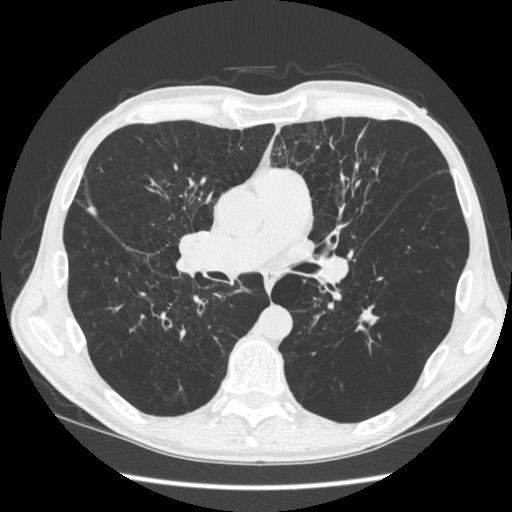
Chest CT, axial plane, 120 kVp, kernel STANDARD. Slice 323/583 from the bottom of the scan; thickness 1.25 mm; image width 360 mm.
Pulmonary nodule outlined by two of the four readers; box left=356, top=305, right=378, bottom=332 (the union of the readers' outlines on this slice); median longest diameter on this slice 18.4 mm (readers' outlines 14.5–22.2 mm). Ratings, median across the readers with their spread, for the whole nodule: texture 5/5 (solid) from both readers; median margin 2.5/5 (readers ranged 1/5 (indistinct) to 4/5); median sphericity 1.5/5 (readers ranged 1/5 (linear) to 2/5); calcification absent, both readers agreeing; internal structure soft tissue from both readers; subtlety 5/5 from both readers; malignancy likelihood 2.5/5 at the median of two readers, spread 2–3. Scale key (1–5): texture non-solid→solid, margin indistinct→circumscribed, sphericity linear→round, subtlety extremely subtle→obvious, malignancy likelihood highly unlikely→highly suspicious of cancer. Box edges are in pixels from the top-left corner of the image.